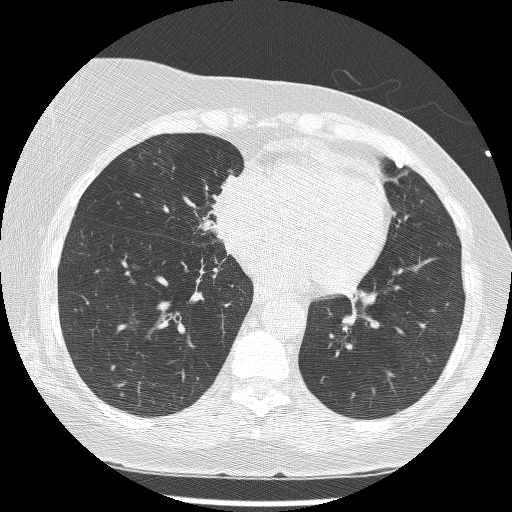
Axial slice 67 of 209 of a chest CT (slice 1 is the lowest), reconstructed with the BONE kernel at 120 kVp; 1.25 mm slice thickness and 316 mm image width.
Two pulmonary nodules are outlined on this slice; from the image's left to its right: (1) Pulmonary nodule outlined by three of the four readers; box left=198, top=214, right=219, bottom=235 (the union of the readers' outlines on this slice); median longest diameter on this slice 13.7 mm (readers' outlines 12.2–14.4 mm). Median ratings and the readers' spread, for the whole nodule: texture 5/5 (solid) from all three readers; margin 5/5 (circumscribed) at the median of three readers, spread 4/5 to 5/5 (circumscribed); sphericity 4/5 at the median of three readers, spread 3/5 (ovoid) to 4/5; calcification absent from all three readers; internal structure soft tissue from all three readers; subtlety 5/5, all three readers agreeing; malignancy likelihood 5/5 from all three readers. (2) Pulmonary nodule, outlined by three of the four readers. Box on this slice left=394, top=160, right=404, bottom=169, the union of the readers' outlines on this slice; longest diameter on this slice 6.2 mm on average over the three outlines (5.3–7.0 mm). Ratings, by the readers' most common answer with dissent counted, for the whole nodule: texture 5/5 (solid) from all three readers; margin 5/5 (circumscribed) from all three readers; sphericity 4/5 by two of three readers; the rest gave 3/5 (ovoid) (one); calcification solid calcification by two of three readers, absent (one); internal structure soft tissue, all three readers agreeing; subtlety split among the readers: 3/5 (one), 4/5 (one), 5/5 (one); most readers (two of three) put malignancy likelihood at 1/5, others 2/5 (one). Scale key (1–5): texture non-solid→solid, margin indistinct→circumscribed, sphericity linear→round, subtlety extremely subtle→obvious, malignancy likelihood highly unlikely→highly suspicious of cancer. Box edges are in pixels from the top-left corner of the image.